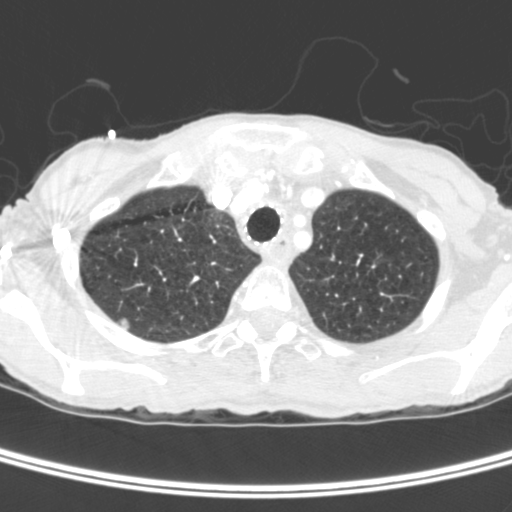
One axial slice (329 of 400, counting up from the lowest) of a chest CT acquired at 120 kVp with the C kernel; the image is 270 mm wide and the slice is 1.50 mm thick.
Pulmonary nodule at left=117, top=317, right=131, bottom=331 (box = the union of the readers' outlines on this slice), outlined by three of the four readers; the three outlines give a longest diameter on this slice between 7.1 and 8.0 mm. The readers' ratings, as ranges where they differ, for the whole nodule: texture from 3/5 (part-solid) to 5/5 (solid) across the three readers; margin 4/5 from all three readers; sphericity from 4/5 to 5/5 (round) across the three readers; calcification absent from all three readers; internal structure: soft tissue (two), air (one); subtlety 5/5, all three readers agreeing; malignancy likelihood from 4/5 to 5/5 across the three readers. Scale key (1–5): texture non-solid→solid, margin indistinct→circumscribed, sphericity linear→round, subtlety extremely subtle→obvious, malignancy likelihood highly unlikely→highly suspicious of cancer. Box edges are in pixels from the top-left corner of the image.